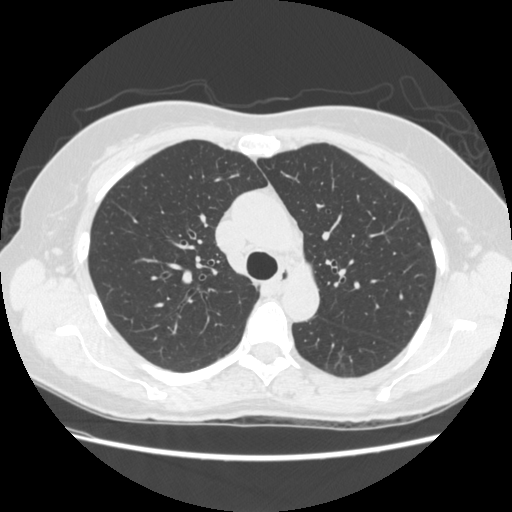
Axial chest CT slice 173 of 261 (counted from the lowest slice); tube voltage 120 kVp, convolution kernel STANDARD; slices 1.25 mm thick, image width 349 mm.
Pulmonary nodule outlined by two of the four readers, one of them on this slice; box left=340, top=364, right=353, bottom=378 (the one reader's outline on this slice); longest diameter on this slice 11.2 mm. Median ratings and the readers' spread, for the whole nodule: texture 1.5/5 at the median of two readers, spread 1/5 (non-solid) to 2/5; margin 1.5/5 at the median of two readers, spread 1/5 (indistinct) to 2/5; sphericity 4/5 at the median of two readers, spread 3/5 (ovoid) to 5/5 (round); calcification absent from both readers; internal structure soft tissue from both readers; median subtlety 1.5/5 (readers ranged 1–2); malignancy likelihood 4.5/5 at the median of two readers, spread 4–5. Scale key (1–5): texture non-solid→solid, margin indistinct→circumscribed, sphericity linear→round, subtlety extremely subtle→obvious, malignancy likelihood highly unlikely→highly suspicious of cancer. Box edges are in pixels from the top-left corner of the image.